Chest CT, axial plane, 120 kVp, kernel D. Slice 204/280 from the bottom of the scan; thickness 1.00 mm; image width 289 mm.
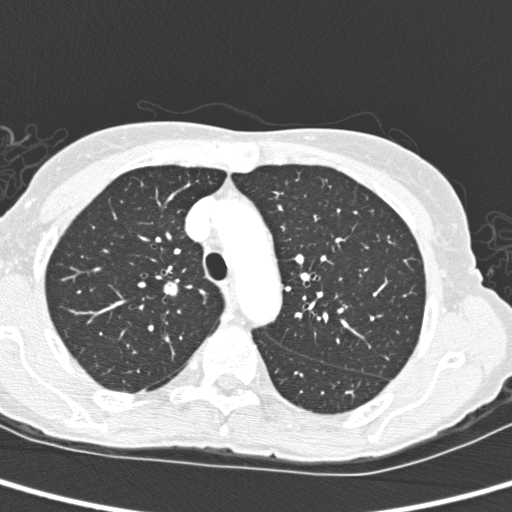
Pulmonary nodule outlined by all four readers; box left=163, top=281, right=178, bottom=296 (the union of the readers' outlines on this slice); the four outlines give a longest diameter on this slice between 7.8 and 10.0 mm. Ratings across the readers, for the whole nodule: texture from 4/5 to 5/5 (solid) across the four readers; margin from 4/5 to 5/5 (circumscribed) across the four readers; sphericity from 3/5 (ovoid) to 5/5 (round) across the four readers; calcification absent, all four readers agreeing; internal structure soft tissue, all four readers agreeing; subtlety 4–5/5 (the readers disagree); malignancy likelihood rated between 2 and 5 out of 5 by the four readers. Scale key (1–5): texture non-solid→solid, margin indistinct→circumscribed, sphericity linear→round, subtlety extremely subtle→obvious, malignancy likelihood highly unlikely→highly suspicious of cancer. Box edges are in pixels from the top-left corner of the image.